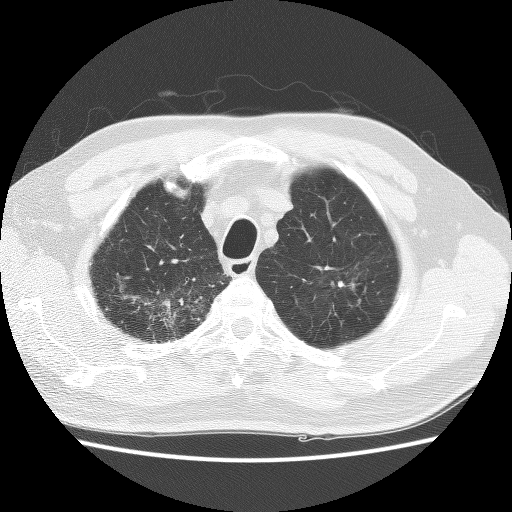
Slice 106/129 of a chest CT, counting up from the lowest; image width 330 mm, slice thickness 2.50 mm. Pulmonary nodule, outlined by all four readers, two of them on this slice. Box on this slice left=339, top=281, right=345, bottom=288, the union of the readers' outlines on this slice; longest diameter on this slice 4.9 mm on average over the two outlines (4.6–5.2 mm). Ratings, by the readers' most common answer with dissent counted, for the whole nodule: texture split among the readers: 4/5 (two), 5/5 (solid) (two); margin split among the readers: 2/5 (one), 3/5 (one), 4/5 (one), 5/5 (circumscribed) (one); sphericity 4/5 by two of four readers; the rest gave 2/5 (one), 3/5 (ovoid) (one); calcification split among the readers: absent (two), central calcification (two); internal structure soft tissue, all four readers agreeing; subtlety split among the readers: 4/5 (two), 5/5 (two); malignancy likelihood 1/5 by two of four readers; the rest gave 3/5 (one), 5/5 (one). Scale key (1–5): texture non-solid→solid, margin indistinct→circumscribed, sphericity linear→round, subtlety extremely subtle→obvious, malignancy likelihood highly unlikely→highly suspicious of cancer. Box edges are in pixels from the top-left corner of the image.
Scan settings: 140 kVp, BONE reconstruction kernel.